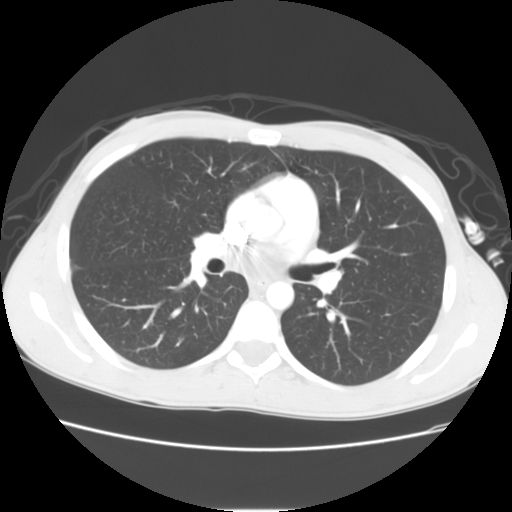
This is axial slice 65 of 114 (slice 1 is the lowest) of a chest CT; the image is 340 mm wide and the slice is 2.50 mm thick. No nodule of 3 mm or larger was outlined by any of the four readers on this slice.
Scan settings: 120 kVp, STANDARD reconstruction kernel.